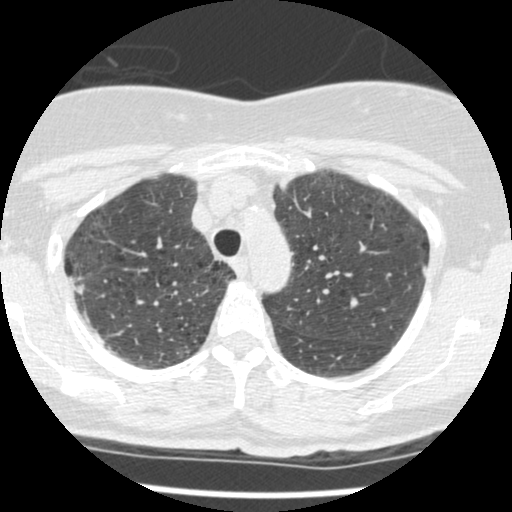
Chest CT, axial plane, 120 kVp, kernel STANDARD. Slice 379/465 from the bottom of the scan; thickness 1.25 mm; image width 300 mm.
Pulmonary nodule outlined by one of the four readers; box left=75, top=286, right=84, bottom=293 (that reader's outline on this slice); longest diameter on this slice 5.9 mm. That reader's ratings, for the whole nodule: texture 5/5 (solid); margin 4/5; sphericity 4/5; calcification absent; internal structure soft tissue; subtlety 3/5; malignancy likelihood 2/5. Scale key (1–5): texture non-solid→solid, margin indistinct→circumscribed, sphericity linear→round, subtlety extremely subtle→obvious, malignancy likelihood highly unlikely→highly suspicious of cancer. Box edges are in pixels from the top-left corner of the image.